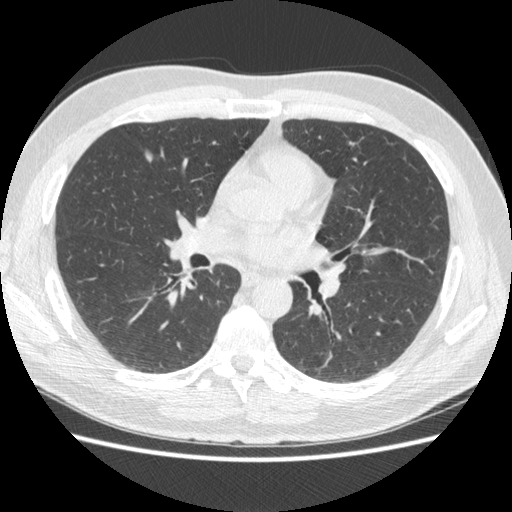
Slice 269/477 of a chest CT, counting up from the lowest; image width 360 mm, slice thickness 1.25 mm. Pulmonary nodule outlined by three of the four readers; box left=144, top=148, right=153, bottom=165 (the union of the readers' outlines on this slice); median longest diameter on this slice 9.8 mm (readers' outlines 9.1–12.7 mm). Ratings, median across the readers with their spread, for the whole nodule: texture 5/5 (solid) from all three readers; median margin 4/5 (readers ranged 4/5 to 5/5 (circumscribed)); median sphericity 4/5 (readers ranged 2/5 to 5/5 (round)); calcification absent from all three readers; internal structure soft tissue, all three readers agreeing; median subtlety 4/5 (readers ranged 3–5); malignancy likelihood 3/5 at the median of three readers, spread 2–3. Scale key (1–5): texture non-solid→solid, margin indistinct→circumscribed, sphericity linear→round, subtlety extremely subtle→obvious, malignancy likelihood highly unlikely→highly suspicious of cancer. Box edges are in pixels from the top-left corner of the image.
Tube voltage 120 kVp; convolution kernel STANDARD.